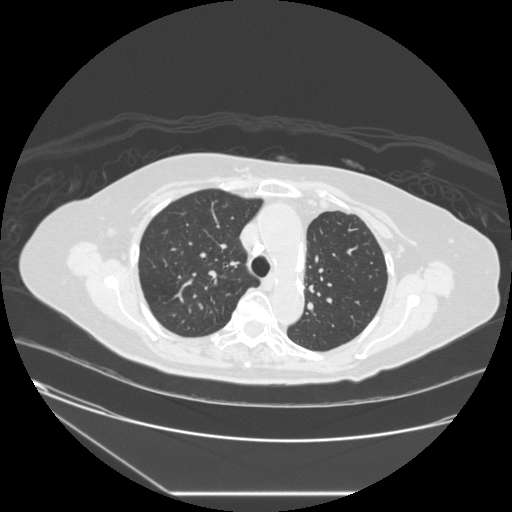
Slice 183/241 of a chest CT, counting up from the lowest; image width 396 mm, slice thickness 1.25 mm. Pulmonary nodule outlined three times (the source holds two more outlines, not used), two of them on this slice; box left=198, top=303, right=203, bottom=310 (the union of the readers' outlines on this slice); longest diameter on this slice 5.7 mm on average over the two outlines (5.2–6.2 mm). The readers' prevailing ratings and who disagreed, for the whole nodule: texture 5/5 (solid) by two of three readers; the rest gave 4/5 (one); margin 4/5 by two of three readers; the rest gave 5/5 (circumscribed) (one); sphericity 3/5 (ovoid) by two of three readers; the rest gave 4/5 (one); calcification non-central calcification by two of three readers, absent (one); internal structure soft tissue, all three readers agreeing; subtlety 5/5 from all three readers; most readers (two of three) put malignancy likelihood at 3/5, others 2/5 (one). Scale key (1–5): texture non-solid→solid, margin indistinct→circumscribed, sphericity linear→round, subtlety extremely subtle→obvious, malignancy likelihood highly unlikely→highly suspicious of cancer. Box edges are in pixels from the top-left corner of the image.
Scan settings: 120 kVp, STANDARD reconstruction kernel.